Axial chest CT slice 172 of 235 (counted from the lowest slice); tube voltage 120 kVp, convolution kernel BONE; slices 1.25 mm thick, image width 275 mm.
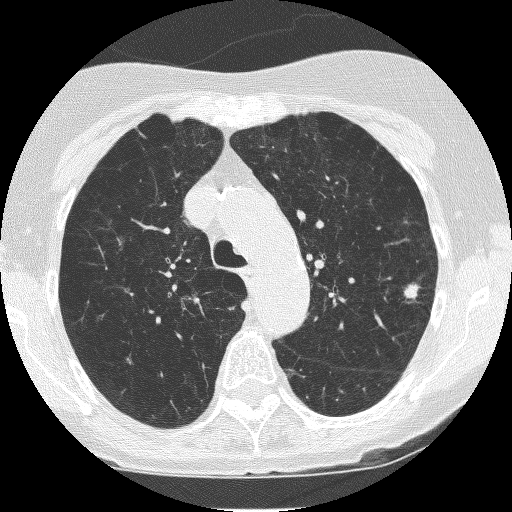
Pulmonary nodule at left=403, top=282, right=421, bottom=300 (box = the union of the readers' outlines on this slice), outlined by all four readers; the four outlines give a longest diameter on this slice between 9.4 and 11.1 mm. The readers' ratings, as ranges where they differ, for the whole nodule: texture from 4/5 to 5/5 (solid) across the four readers; margin from 1/5 (indistinct) to 4/5 across the four readers; sphericity from 2/5 to 4/5 across the four readers; calcification: absent (three), central calcification (one); internal structure soft tissue, all four readers agreeing; subtlety rated between 4 and 5 out of 5 by the four readers; malignancy likelihood from 3/5 to 5/5 across the four readers. Scale key (1–5): texture non-solid→solid, margin indistinct→circumscribed, sphericity linear→round, subtlety extremely subtle→obvious, malignancy likelihood highly unlikely→highly suspicious of cancer. Box edges are in pixels from the top-left corner of the image.